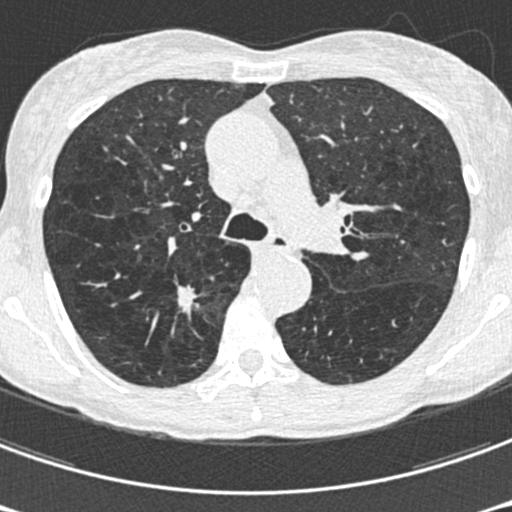
Axial chest CT slice 410 of 633 (counted from the lowest slice); tube voltage 120 kVp, convolution kernel B30f; slices 0.60 mm thick, image width 277 mm.
Pulmonary nodule, outlined by all four readers. Box on this slice left=178, top=284, right=197, bottom=320, the union of the readers' outlines on this slice; the four outlines give a longest diameter on this slice between 15.3 and 19.3 mm. The readers' ratings, as ranges where they differ, for the whole nodule: texture 5/5 (solid), all four readers agreeing; margin from 1/5 (indistinct) to 3/5 across the four readers; sphericity from 2/5 to 4/5 across the four readers; calcification absent from all four readers; internal structure soft tissue, all four readers agreeing; subtlety rated between 4 and 5 out of 5 by the four readers; malignancy likelihood 4–5/5 (the readers disagree). Scale key (1–5): texture non-solid→solid, margin indistinct→circumscribed, sphericity linear→round, subtlety extremely subtle→obvious, malignancy likelihood highly unlikely→highly suspicious of cancer. Box edges are in pixels from the top-left corner of the image.